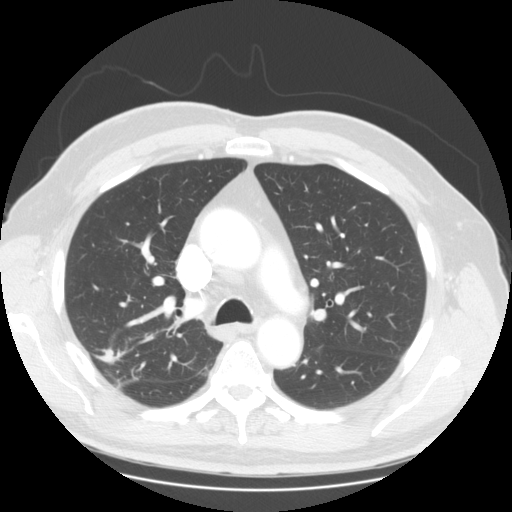
Axial chest CT slice 102 of 145 (counted from the lowest slice); tube voltage 120 kVp, convolution kernel STANDARD; slices 2.50 mm thick, image width 400 mm.
Pulmonary nodule outlined by three of the four readers, two of them on this slice; box left=99, top=349, right=116, bottom=362 (the union of the readers' outlines on this slice); longest diameter on this slice 11.9–13.6 mm across the two outlines. The readers' ratings, as ranges where they differ, for the whole nodule: texture from 4/5 to 5/5 (solid) across the three readers; margin from 2/5 to 4/5 across the three readers; sphericity from 2/5 to 5/5 (round) across the three readers; calcification absent, all three readers agreeing; internal structure soft tissue from all three readers; subtlety 5/5 from all three readers; malignancy likelihood 3–5/5 (the readers disagree). Scale key (1–5): texture non-solid→solid, margin indistinct→circumscribed, sphericity linear→round, subtlety extremely subtle→obvious, malignancy likelihood highly unlikely→highly suspicious of cancer. Box edges are in pixels from the top-left corner of the image.